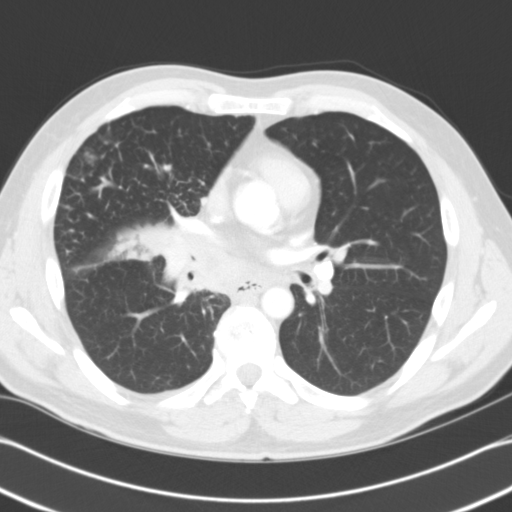
One axial slice (66 of 121, counting up from the lowest) of a chest CT acquired at 120 kVp with the B31f kernel; the image is 345 mm wide and the slice is 3.00 mm thick.
Pulmonary nodule at left=84, top=150, right=97, bottom=165 (box = that reader's outline on this slice), outlined by one of the four readers; longest diameter on this slice 11.5 mm. That reader's ratings, for the whole nodule: texture 3/5 (part-solid); margin 2/5; sphericity 3/5 (ovoid); calcification absent; internal structure soft tissue; subtlety 4/5; malignancy likelihood 2/5. Scale key (1–5): texture non-solid→solid, margin indistinct→circumscribed, sphericity linear→round, subtlety extremely subtle→obvious, malignancy likelihood highly unlikely→highly suspicious of cancer. Box edges are in pixels from the top-left corner of the image.